One axial slice (200 of 368, counting up from the lowest) of a chest CT acquired at 120 kVp with the B70f kernel; the image is 338 mm wide and the slice is 2.00 mm thick.
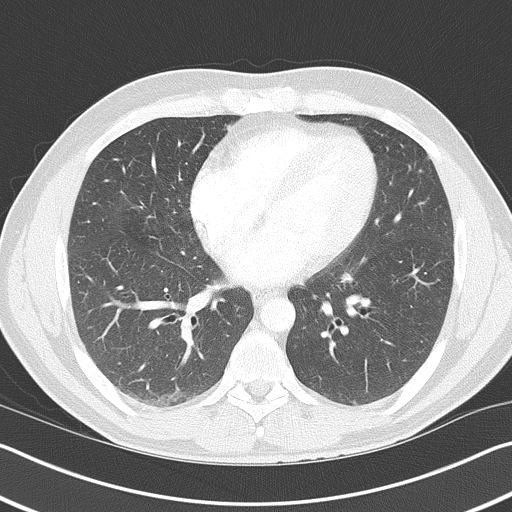
Two pulmonary nodules are outlined on this slice; from the image's left to its right: (1) Pulmonary nodule, outlined by one of the four readers. Box on this slice left=224, top=124, right=231, bottom=130, that reader's outline on this slice; longest diameter on this slice 5.7 mm. Ratings by that reader, for the whole nodule: texture 5/5 (solid); margin 5/5 (circumscribed); sphericity 5/5 (round); calcification solid calcification; internal structure soft tissue; subtlety 5/5; malignancy likelihood 1/5. (2) Pulmonary nodule outlined by one of the four readers; box left=426, top=156, right=429, bottom=160 (that reader's outline on this slice); longest diameter on this slice 3.3 mm. Ratings by that reader, for the whole nodule: texture 1/5 (non-solid); margin 2/5; sphericity 5/5 (round); calcification absent; internal structure soft tissue; subtlety 1/5; malignancy likelihood 2/5. Scale key (1–5): texture non-solid→solid, margin indistinct→circumscribed, sphericity linear→round, subtlety extremely subtle→obvious, malignancy likelihood highly unlikely→highly suspicious of cancer. Box edges are in pixels from the top-left corner of the image.